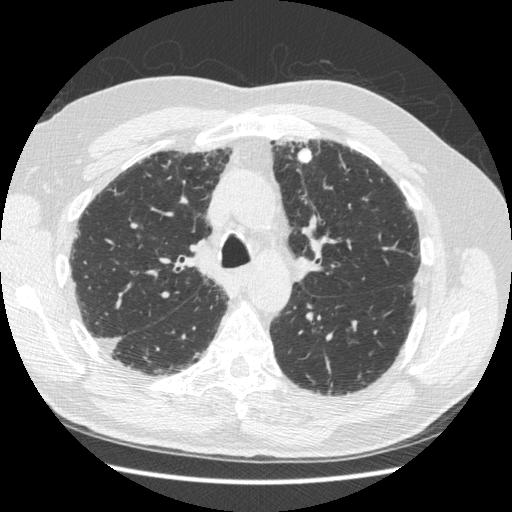
Axial slice 341 of 497 of a chest CT (slice 1 is the lowest), reconstructed with the STANDARD kernel at 120 kVp; 1.25 mm slice thickness and 360 mm image width.
Pulmonary nodule outlined by all four readers; box left=297, top=148, right=313, bottom=164 (the union of the readers' outlines on this slice); longest diameter on this slice 11.5 mm on average over the four outlines (10.7–12.0 mm). Ratings, by the readers' most common answer with dissent counted, for the whole nodule: texture 5/5 (solid) from all four readers; most readers (three of four) put margin at 5/5 (circumscribed), others 3/5 (one); sphericity 5/5 (round) by two of four readers; the rest gave 2/5 (one), 4/5 (one); calcification solid calcification from all four readers; internal structure soft tissue, all four readers agreeing; subtlety 5/5, all four readers agreeing; malignancy likelihood 1/5, all four readers agreeing. Scale key (1–5): texture non-solid→solid, margin indistinct→circumscribed, sphericity linear→round, subtlety extremely subtle→obvious, malignancy likelihood highly unlikely→highly suspicious of cancer. Box edges are in pixels from the top-left corner of the image.